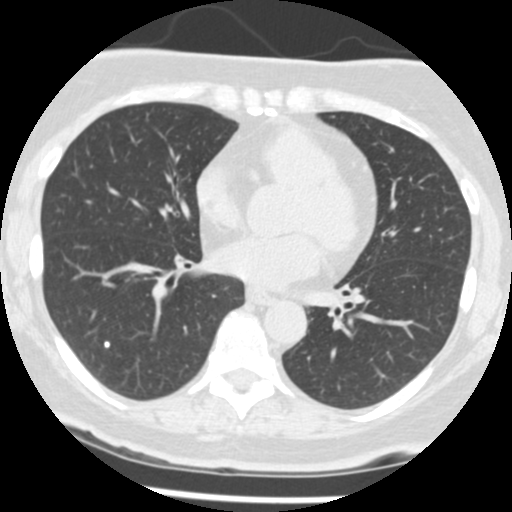
This is axial slice 201 of 433 (slice 1 is the lowest) of a chest CT; the image is 280 mm wide and the slice is 1.25 mm thick. Pulmonary nodule at left=103, top=341, right=110, bottom=348 (box = the union of the readers' outlines on this slice), outlined by three of the four readers; longest diameter on this slice 4.3 mm on average over the three outlines (4.2–4.7 mm). The readers' prevailing ratings and who disagreed, for the whole nodule: texture 5/5 (solid) from all three readers; margin 5/5 (circumscribed) from all three readers; sphericity 5/5 (round), all three readers agreeing; calcification solid calcification, all three readers agreeing; internal structure soft tissue from all three readers; subtlety 5/5, all three readers agreeing; malignancy likelihood 1/5, all three readers agreeing. Scale key (1–5): texture non-solid→solid, margin indistinct→circumscribed, sphericity linear→round, subtlety extremely subtle→obvious, malignancy likelihood highly unlikely→highly suspicious of cancer. Box edges are in pixels from the top-left corner of the image.
Acquired at 120 kVp and reconstructed with the STANDARD kernel.